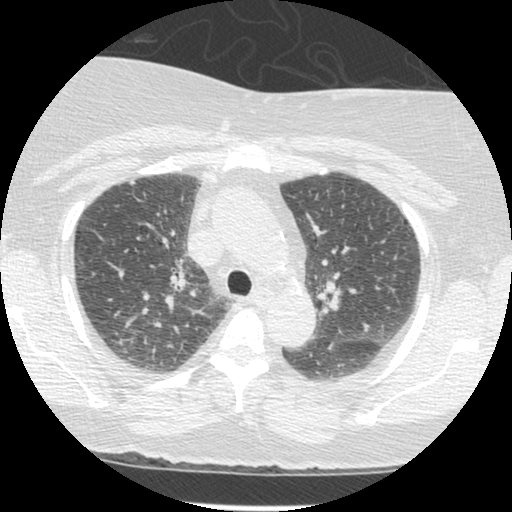
Axial chest CT slice 262 of 381 (counted from the lowest slice); tube voltage 120 kVp, convolution kernel STANDARD; slices 1.25 mm thick, image width 320 mm.
Pulmonary nodule at left=129, top=180, right=135, bottom=185 (box = that reader's outline on this slice), outlined by one of the four readers; longest diameter on this slice 4.5 mm. Ratings by that reader, for the whole nodule: texture 5/5 (solid); margin 5/5 (circumscribed); sphericity 3/5 (ovoid); calcification absent; internal structure soft tissue; subtlety 4/5; malignancy likelihood 3/5. Scale key (1–5): texture non-solid→solid, margin indistinct→circumscribed, sphericity linear→round, subtlety extremely subtle→obvious, malignancy likelihood highly unlikely→highly suspicious of cancer. Box edges are in pixels from the top-left corner of the image.